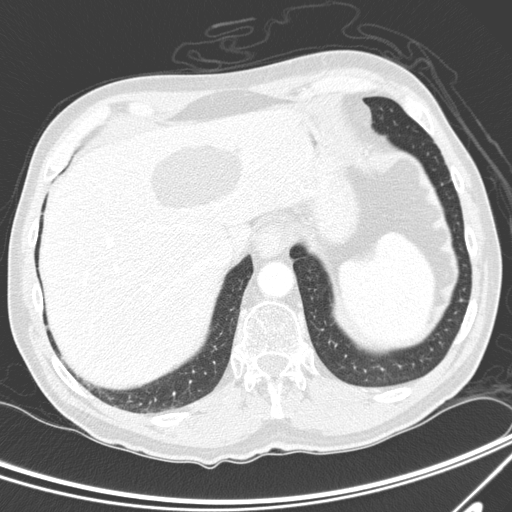
One axial slice (46 of 300, counting up from the lowest) of a chest CT acquired at 120 kVp with the D kernel; the image is 347 mm wide and the slice is 2.00 mm thick.
Pulmonary nodule outlined by three of the four readers, one of them on this slice; box left=460, top=299, right=463, bottom=302 (the one reader's outline on this slice); longest diameter on this slice 2.9 mm. The readers' ratings, as ranges where they differ, for the whole nodule: texture 5/5 (solid) from all three readers; margin from 4/5 to 5/5 (circumscribed) across the three readers; sphericity from 4/5 to 5/5 (round) across the three readers; calcification absent from all three readers; internal structure soft tissue, all three readers agreeing; subtlety 3–4/5 (the readers disagree); malignancy likelihood 2–3/5 (the readers disagree). Scale key (1–5): texture non-solid→solid, margin indistinct→circumscribed, sphericity linear→round, subtlety extremely subtle→obvious, malignancy likelihood highly unlikely→highly suspicious of cancer. Box edges are in pixels from the top-left corner of the image.